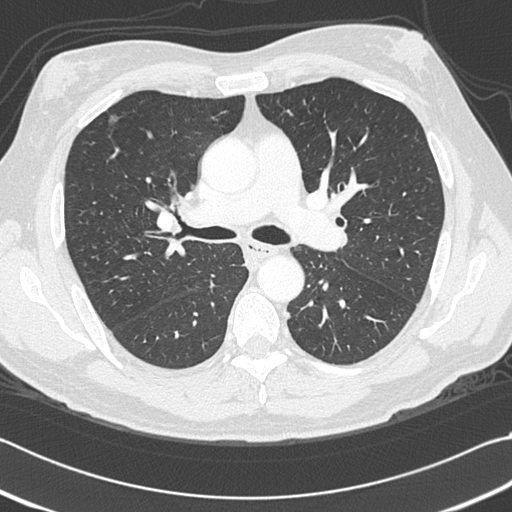
One axial slice (198 of 312, counting up from the lowest) of a chest CT acquired at 120 kVp with the B45f kernel; the image is 340 mm wide and the slice is 1.00 mm thick.
Pulmonary nodule at left=108, top=113, right=123, bottom=127 (box = the union of the readers' outlines on this slice), outlined by all four readers, three of them on this slice; the three outlines give a longest diameter on this slice between 4.7 and 12.0 mm. Ratings across the readers, for the whole nodule: texture 5/5 (solid), all four readers agreeing; margin from 4/5 to 5/5 (circumscribed) across the four readers; sphericity from 3/5 (ovoid) to 5/5 (round) across the four readers; calcification absent, all four readers agreeing; internal structure soft tissue, all four readers agreeing; subtlety 3–4/5 (the readers disagree); malignancy likelihood 2–3/5 (the readers disagree). Scale key (1–5): texture non-solid→solid, margin indistinct→circumscribed, sphericity linear→round, subtlety extremely subtle→obvious, malignancy likelihood highly unlikely→highly suspicious of cancer. Box edges are in pixels from the top-left corner of the image.